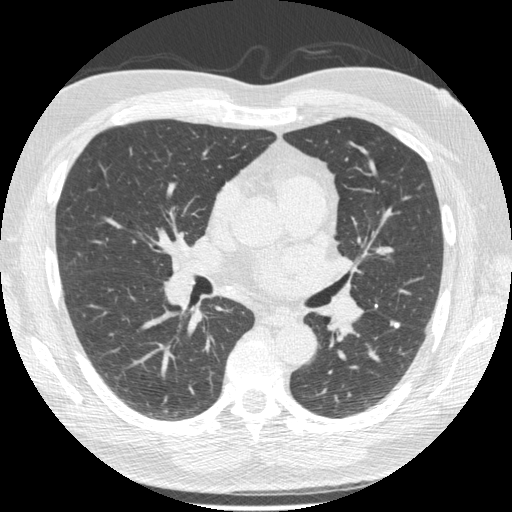
Axial chest CT slice 306 of 557 (counted from the lowest slice); tube voltage 120 kVp, convolution kernel STANDARD; slices 1.25 mm thick, image width 360 mm.
Pulmonary nodule, outlined by all four readers. Box on this slice left=390, top=319, right=400, bottom=329, the union of the readers' outlines on this slice; median longest diameter on this slice 8.1 mm (readers' outlines 4.7–8.6 mm). Median ratings and the readers' spread, for the whole nodule: texture 5/5 (solid), all four readers agreeing; median margin 5/5 (circumscribed) (readers ranged 4/5 to 5/5 (circumscribed)); median sphericity 4.5/5 (readers ranged 2/5 to 5/5 (round)); calcification split among the readers: non-central calcification (two), solid calcification (two); internal structure soft tissue, all four readers agreeing; subtlety 4.5/5 at the median of four readers, spread 3–5; median malignancy likelihood 1/5 (readers ranged 1–2). Scale key (1–5): texture non-solid→solid, margin indistinct→circumscribed, sphericity linear→round, subtlety extremely subtle→obvious, malignancy likelihood highly unlikely→highly suspicious of cancer. Box edges are in pixels from the top-left corner of the image.